Chest CT, axial plane, 120 kVp, kernel D. Slice 219/266 from the bottom of the scan; thickness 1.00 mm; image width 342 mm.
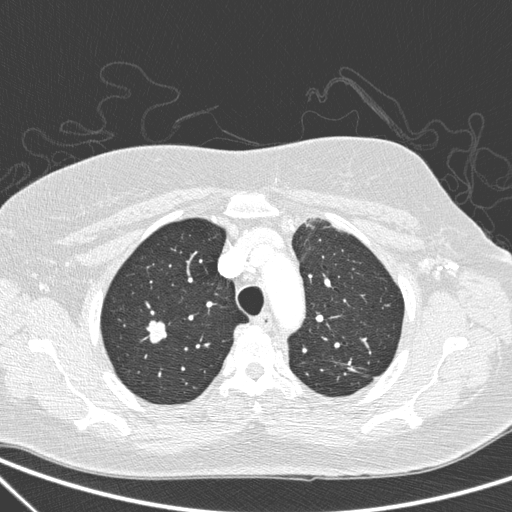
Pulmonary nodule at left=143, top=319, right=167, bottom=344 (box = the union of the readers' outlines on this slice), outlined by all four readers; longest diameter on this slice 15.9–17.3 mm across the four outlines. The readers' ratings, as ranges where they differ, for the whole nodule: texture 5/5 (solid), all four readers agreeing; margin from 2/5 to 5/5 (circumscribed) across the four readers; sphericity from 3/5 (ovoid) to 5/5 (round) across the four readers; calcification absent from all four readers; internal structure soft tissue, all four readers agreeing; subtlety 5/5, all four readers agreeing; malignancy likelihood rated between 2 and 5 out of 5 by the four readers. Scale key (1–5): texture non-solid→solid, margin indistinct→circumscribed, sphericity linear→round, subtlety extremely subtle→obvious, malignancy likelihood highly unlikely→highly suspicious of cancer. Box edges are in pixels from the top-left corner of the image.